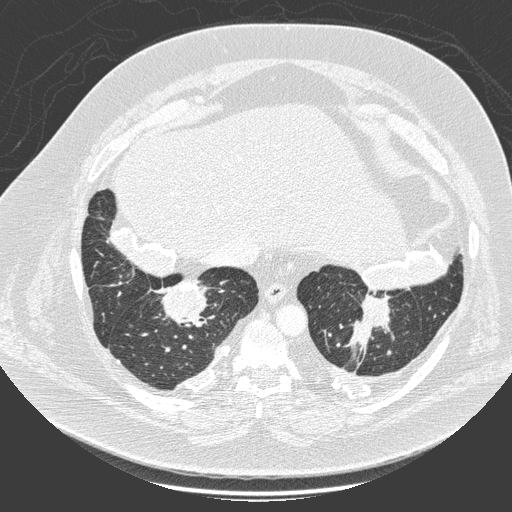
One axial slice (62 of 280, counting up from the lowest) of a chest CT acquired at 140 kVp with the D kernel; the image is 410 mm wide and the slice is 1.00 mm thick.
Pulmonary nodule outlined by one of the four readers; box left=162, top=284, right=207, bottom=325 (that reader's outline on this slice); longest diameter on this slice 40.2 mm. Ratings by that reader, for the whole nodule: texture 5/5 (solid); margin 4/5; sphericity 5/5 (round); calcification non-central calcification; internal structure soft tissue; subtlety 5/5; malignancy likelihood 5/5. Scale key (1–5): texture non-solid→solid, margin indistinct→circumscribed, sphericity linear→round, subtlety extremely subtle→obvious, malignancy likelihood highly unlikely→highly suspicious of cancer. Box edges are in pixels from the top-left corner of the image.